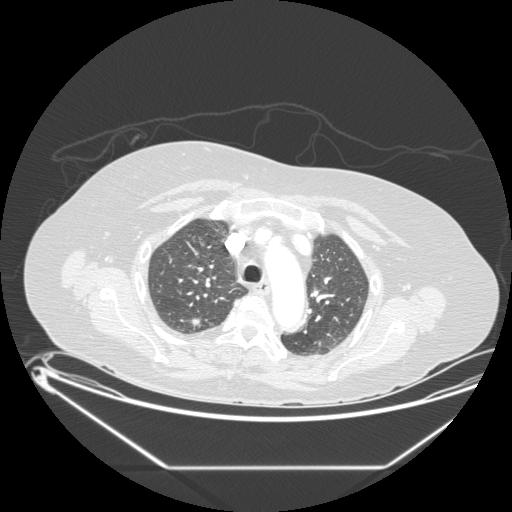
Slice 154/197 of a chest CT, counting up from the lowest; image width 440 mm, slice thickness 1.25 mm. Pulmonary nodule at left=185, top=317, right=201, bottom=327 (box = the union of the readers' outlines on this slice), outlined by all four readers; longest diameter on this slice 9.8 mm on average over the four outlines (7.4–14.2 mm). The readers' prevailing ratings and who disagreed, for the whole nodule: most readers (three of four) put texture at 5/5 (solid), others 4/5 (one); margin 3/5 by two of four readers; the rest gave 4/5 (one), 5/5 (circumscribed) (one); sphericity 3/5 (ovoid) by two of four readers; the rest gave 4/5 (one), 5/5 (round) (one); calcification absent from all four readers; internal structure soft tissue from all four readers; subtlety 5/5 by two of four readers; the rest gave 3/5 (one), 4/5 (one); malignancy likelihood 3/5 by two of four readers; the rest gave 2/5 (one), 4/5 (one). Scale key (1–5): texture non-solid→solid, margin indistinct→circumscribed, sphericity linear→round, subtlety extremely subtle→obvious, malignancy likelihood highly unlikely→highly suspicious of cancer. Box edges are in pixels from the top-left corner of the image.
Acquired at 120 kVp and reconstructed with the STANDARD kernel.